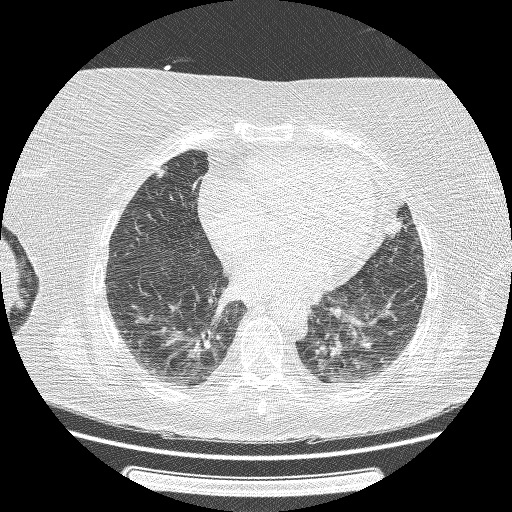
Slice 53/162 of a chest CT, counting up from the lowest; image width 360 mm, slice thickness 1.25 mm. Two pulmonary nodules are outlined on this slice; from the image's left to its right: (1) Pulmonary nodule at left=156, top=166, right=168, bottom=178 (box = the union of the readers' outlines on this slice), outlined by all four readers; median longest diameter on this slice 7.9 mm (readers' outlines 7.5–10.5 mm). Ratings, median across the readers with their spread, for the whole nodule: texture 5/5 (solid), all four readers agreeing; margin 4/5 from all four readers; sphericity 4/5 at the median of four readers, spread 3/5 (ovoid) to 4/5; calcification: absent (three), solid calcification (one); internal structure soft tissue, all four readers agreeing; subtlety 4.5/5 at the median of four readers, spread 4–5; median malignancy likelihood 3/5 (readers ranged 1–3). (2) Pulmonary nodule at left=381, top=213, right=404, bottom=239 (box = the union of the readers' outlines on this slice), outlined by two of the four readers; median longest diameter on this slice 18.3 mm (readers' outlines 17.6–19.0 mm). Median ratings and the readers' spread, for the whole nodule: texture 5/5 (solid), both readers agreeing; margin 3.5/5 at the median of two readers, spread 3/5 to 4/5; sphericity 3.5/5 at the median of two readers, spread 3/5 (ovoid) to 4/5; calcification absent, both readers agreeing; internal structure soft tissue, both readers agreeing; subtlety 4.5/5 at the median of two readers, spread 4–5; malignancy likelihood 3/5 from both readers. Scale key (1–5): texture non-solid→solid, margin indistinct→circumscribed, sphericity linear→round, subtlety extremely subtle→obvious, malignancy likelihood highly unlikely→highly suspicious of cancer. Box edges are in pixels from the top-left corner of the image.
Tube voltage 120 kVp; convolution kernel BONE.